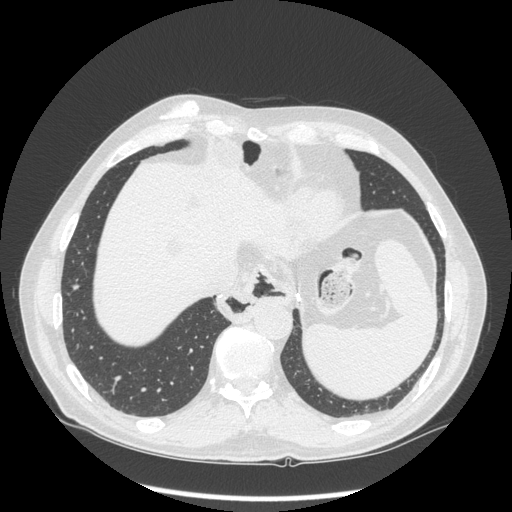
Axial slice 79 of 297 of a chest CT (slice 1 is the lowest), reconstructed with the STANDARD kernel at 120 kVp; 1.25 mm slice thickness and 403 mm image width.
Pulmonary nodule at left=69, top=284, right=80, bottom=290 (box = the union of the readers' outlines on this slice), outlined by all four readers; longest diameter on this slice 5.3–8.7 mm across the four outlines. Ratings across the readers, for the whole nodule: texture from 4/5 to 5/5 (solid) across the four readers; margin from 3/5 to 5/5 (circumscribed) across the four readers; sphericity from 3/5 (ovoid) to 4/5 across the four readers; calcification absent from all four readers; internal structure soft tissue from all four readers; subtlety 3–5/5 (the readers disagree); malignancy likelihood from 1/5 to 4/5 across the four readers. Scale key (1–5): texture non-solid→solid, margin indistinct→circumscribed, sphericity linear→round, subtlety extremely subtle→obvious, malignancy likelihood highly unlikely→highly suspicious of cancer. Box edges are in pixels from the top-left corner of the image.